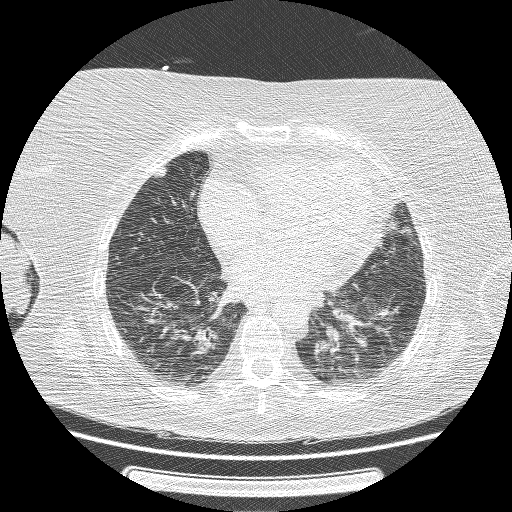
One axial slice (55 of 162, counting up from the lowest) of a chest CT acquired at 120 kVp with the BONE kernel; the image is 360 mm wide and the slice is 1.25 mm thick.
Two pulmonary nodules on this slice, listed from the image's left to its right. (1) Pulmonary nodule at left=153, top=167, right=167, bottom=178 (box = the union of the readers' outlines on this slice), outlined by all four readers; median longest diameter on this slice 10.2 mm (readers' outlines 9.6–11.3 mm). Ratings, median across the readers with their spread, for the whole nodule: texture 5/5 (solid), all four readers agreeing; margin 4/5, all four readers agreeing; median sphericity 4/5 (readers ranged 3/5 (ovoid) to 4/5); calcification: absent (three), solid calcification (one); internal structure soft tissue from all four readers; subtlety 4.5/5 at the median of four readers, spread 4–5; median malignancy likelihood 3/5 (readers ranged 1–3). (2) Pulmonary nodule outlined by two of the four readers, one of them on this slice; box left=387, top=218, right=400, bottom=231 (the one reader's outline on this slice); longest diameter on this slice 10.1 mm. Ratings, by the readers' most common answer with dissent counted, for the whole nodule: texture 5/5 (solid), both readers agreeing; margin split among the readers: 3/5 (one), 4/5 (one); sphericity split among the readers: 3/5 (ovoid) (one), 4/5 (one); calcification absent, both readers agreeing; internal structure soft tissue, both readers agreeing; subtlety split among the readers: 4/5 (one), 5/5 (one); malignancy likelihood 3/5 from both readers. Scale key (1–5): texture non-solid→solid, margin indistinct→circumscribed, sphericity linear→round, subtlety extremely subtle→obvious, malignancy likelihood highly unlikely→highly suspicious of cancer. Box edges are in pixels from the top-left corner of the image.